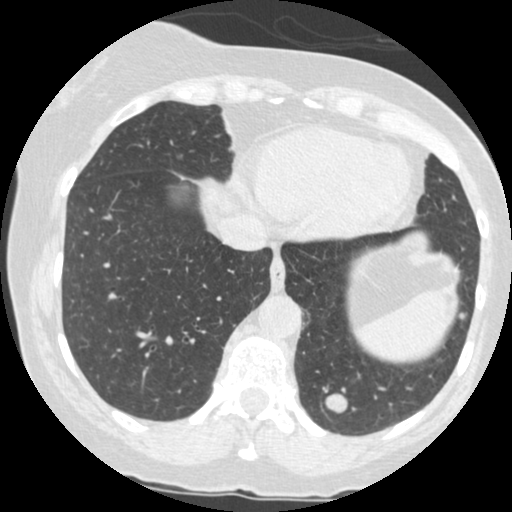
Slice 123/484 of a chest CT, counting up from the lowest; image width 300 mm, slice thickness 1.25 mm. Two pulmonary nodules are outlined on this slice; from the image's left to its right: (1) Pulmonary nodule, outlined by all four readers. Box on this slice left=324, top=388, right=349, bottom=413, the union of the readers' outlines on this slice; longest diameter on this slice 14.5 mm on average over the four outlines (12.1–16.5 mm). Ratings, by the readers' most common answer with dissent counted, for the whole nodule: texture 5/5 (solid) from all four readers; margin 5/5 (circumscribed) from all four readers; sphericity 4/5 by two of four readers; the rest gave 3/5 (ovoid) (one), 5/5 (round) (one); calcification absent, all four readers agreeing; internal structure soft tissue, all four readers agreeing; subtlety 5/5 from all four readers; malignancy likelihood 5/5 by two of four readers; the rest gave 2/5 (one), 3/5 (one). (2) Pulmonary nodule outlined by all four readers; box left=458, top=312, right=467, bottom=320 (the union of the readers' outlines on this slice); longest diameter on this slice 3.7–5.4 mm across the four outlines. Ratings across the readers, for the whole nodule: texture from 4/5 to 5/5 (solid) across the four readers; margin from 4/5 to 5/5 (circumscribed) across the four readers; sphericity from 3/5 (ovoid) to 5/5 (round) across the four readers; calcification absent from all four readers; internal structure soft tissue, all four readers agreeing; subtlety 2–4/5 (the readers disagree); malignancy likelihood 1–3/5 (the readers disagree). Scale key (1–5): texture non-solid→solid, margin indistinct→circumscribed, sphericity linear→round, subtlety extremely subtle→obvious, malignancy likelihood highly unlikely→highly suspicious of cancer. Box edges are in pixels from the top-left corner of the image.
Acquired at 120 kVp and reconstructed with the STANDARD kernel.